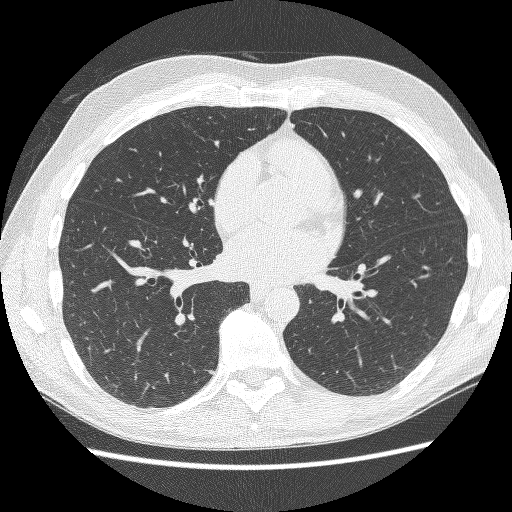
Axial chest CT slice 113 of 252 (counted from the lowest slice); tube voltage 120 kVp, convolution kernel BONE; slices 1.25 mm thick, image width 360 mm.
Pulmonary nodule outlined by one of the four readers; box left=207, top=370, right=215, bottom=374 (that reader's outline on this slice); longest diameter on this slice 6.0 mm. Ratings by that reader, for the whole nodule: texture 5/5 (solid); margin 5/5 (circumscribed); sphericity 4/5; calcification absent; internal structure soft tissue; subtlety 4/5; malignancy likelihood 2/5. Scale key (1–5): texture non-solid→solid, margin indistinct→circumscribed, sphericity linear→round, subtlety extremely subtle→obvious, malignancy likelihood highly unlikely→highly suspicious of cancer. Box edges are in pixels from the top-left corner of the image.